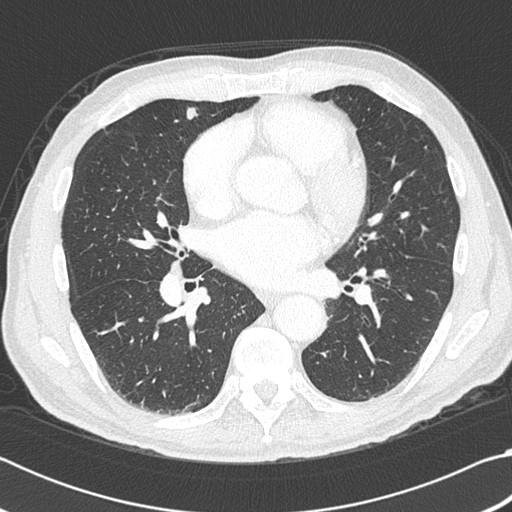
This is axial slice 203 of 383 (slice 1 is the lowest) of a chest CT; the image is 340 mm wide and the slice is 1.00 mm thick. Pulmonary nodule at left=185, top=106, right=200, bottom=120 (box = the union of the readers' outlines on this slice), outlined by all four readers; the four outlines give a longest diameter on this slice between 8.6 and 10.8 mm. The readers' ratings, as ranges where they differ, for the whole nodule: texture 5/5 (solid), all four readers agreeing; margin 5/5 (circumscribed), all four readers agreeing; sphericity from 3/5 (ovoid) to 5/5 (round) across the four readers; calcification: absent (three), solid calcification (one); internal structure soft tissue, all four readers agreeing; subtlety from 4/5 to 5/5 across the four readers; malignancy likelihood rated between 1 and 4 out of 5 by the four readers. Scale key (1–5): texture non-solid→solid, margin indistinct→circumscribed, sphericity linear→round, subtlety extremely subtle→obvious, malignancy likelihood highly unlikely→highly suspicious of cancer. Box edges are in pixels from the top-left corner of the image.
Acquired at 120 kVp and reconstructed with the B45f kernel.